One axial slice (85 of 109, counting up from the lowest) of a chest CT acquired at 120 kVp with the LUNG kernel; the image is 340 mm wide and the slice is 2.50 mm thick.
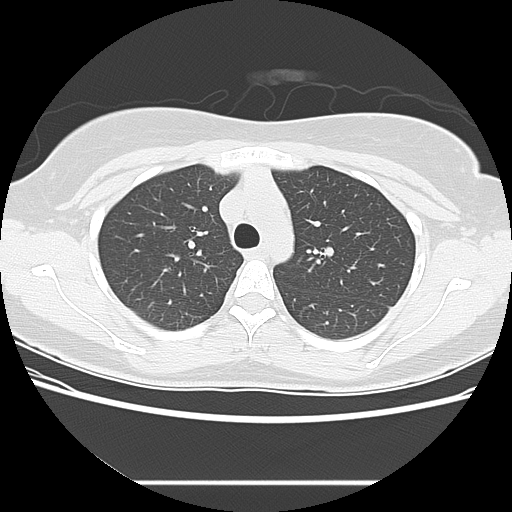
The readers outlined no nodule of 3 mm or more on this slice.